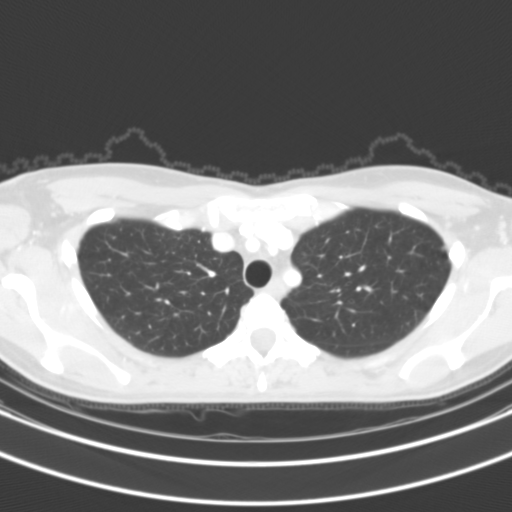
Axial slice 86 of 116 of a chest CT (slice 1 is the lowest), reconstructed with the B31s kernel at 130 kVp; 3.00 mm slice thickness and 301 mm image width.
Pulmonary nodule, outlined by all four readers, three of them on this slice. Box on this slice left=440, top=246, right=445, bottom=251, the union of the readers' outlines on this slice; the three outlines give a longest diameter on this slice between 3.4 and 3.8 mm. Ratings across the readers, for the whole nodule: texture from 1/5 (non-solid) to 5/5 (solid) across the four readers; margin from 1/5 (indistinct) to 4/5 across the four readers; sphericity from 3/5 (ovoid) to 4/5 across the four readers; calcification absent from all four readers; internal structure soft tissue from all four readers; subtlety from 1/5 to 5/5 across the four readers; malignancy likelihood 1–4/5 (the readers disagree). Scale key (1–5): texture non-solid→solid, margin indistinct→circumscribed, sphericity linear→round, subtlety extremely subtle→obvious, malignancy likelihood highly unlikely→highly suspicious of cancer. Box edges are in pixels from the top-left corner of the image.